Axial slice 239 of 525 of a chest CT (slice 1 is the lowest), reconstructed with the B30f kernel at 120 kVp; 0.75 mm slice thickness and 338 mm image width.
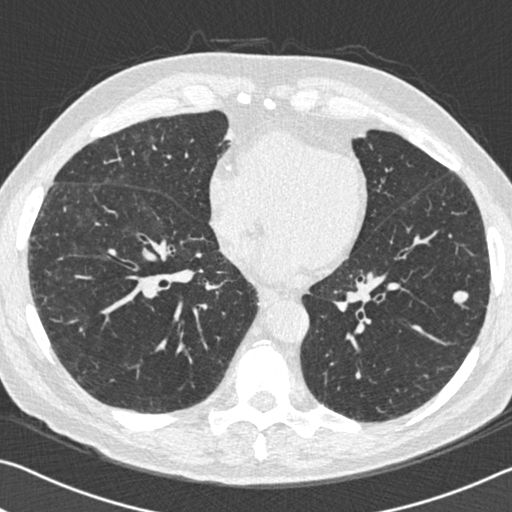
Pulmonary nodule at left=453, top=290, right=469, bottom=304 (box = the union of the readers' outlines on this slice), outlined by all four readers; longest diameter on this slice 10.7 mm on average over the four outlines (9.2–11.4 mm). Ratings, by the readers' most common answer with dissent counted, for the whole nodule: texture 5/5 (solid), all four readers agreeing; margin 5/5 (circumscribed) from all four readers; sphericity 4/5 by two of four readers; the rest gave 3/5 (ovoid) (one), 5/5 (round) (one); calcification absent from all four readers; internal structure soft tissue, all four readers agreeing; subtlety 5/5 from all four readers; malignancy likelihood 5/5 by two of four readers; the rest gave 3/5 (one), 4/5 (one). Scale key (1–5): texture non-solid→solid, margin indistinct→circumscribed, sphericity linear→round, subtlety extremely subtle→obvious, malignancy likelihood highly unlikely→highly suspicious of cancer. Box edges are in pixels from the top-left corner of the image.